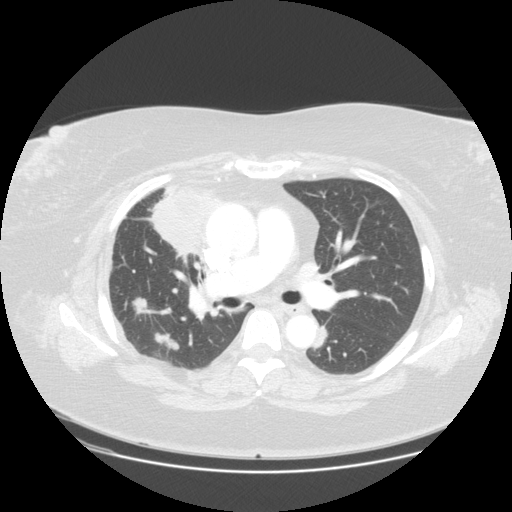
Chest CT, axial plane, 120 kVp, kernel STANDARD. Slice 83/131 from the bottom of the scan; thickness 2.50 mm; image width 400 mm.
Two pulmonary nodules on this slice, listed from the image's left to its right. (1) Pulmonary nodule outlined by all four readers; box left=131, top=296, right=147, bottom=314 (the union of the readers' outlines on this slice); median longest diameter on this slice 12.9 mm (readers' outlines 12.4–14.3 mm). Ratings, median across the readers with their spread, for the whole nodule: texture 5/5 (solid), all four readers agreeing; margin 4/5 at the median of four readers, spread 3/5 to 5/5 (circumscribed); sphericity 4/5 at the median of four readers, spread 4/5 to 5/5 (round); calcification absent, all four readers agreeing; internal structure soft tissue, all four readers agreeing; subtlety 5/5, all four readers agreeing; malignancy likelihood 4.5/5 at the median of four readers, spread 3–5. (2) Pulmonary nodule at left=155, top=333, right=180, bottom=351 (box = the union of the readers' outlines on this slice), outlined by all four readers; median longest diameter on this slice 22.1 mm (readers' outlines 20.4–22.8 mm). Ratings, median across the readers with their spread, for the whole nodule: texture 5/5 (solid) at the median of four readers, spread 4/5 to 5/5 (solid); median margin 4/5 (readers ranged 3/5 to 4/5); sphericity 2/5 at the median of four readers, spread 2/5 to 5/5 (round); calcification absent, all four readers agreeing; internal structure soft tissue, all four readers agreeing; subtlety 5/5 at the median of four readers, spread 4–5; malignancy likelihood 4.5/5 at the median of four readers, spread 4–5. Scale key (1–5): texture non-solid→solid, margin indistinct→circumscribed, sphericity linear→round, subtlety extremely subtle→obvious, malignancy likelihood highly unlikely→highly suspicious of cancer. Box edges are in pixels from the top-left corner of the image.